Axial slice 147 of 345 of a chest CT (slice 1 is the lowest), reconstructed with the B70f kernel at 120 kVp; 2.00 mm slice thickness and 277 mm image width.
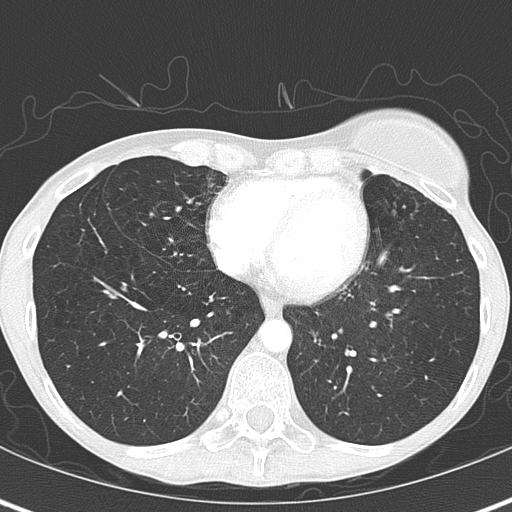
The readers outlined no nodule of 3 mm or more on this slice.